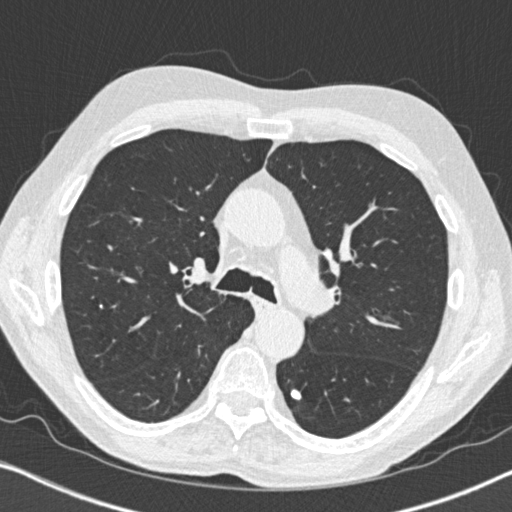
This is axial slice 508 of 764 (slice 1 is the lowest) of a chest CT; the image is 331 mm wide and the slice is 1.00 mm thick. Pulmonary nodule outlined by all four readers; box left=289, top=388, right=303, bottom=402 (the union of the readers' outlines on this slice); longest diameter on this slice 7.5–10.8 mm across the four outlines. The readers' ratings, as ranges where they differ, for the whole nodule: texture 5/5 (solid), all four readers agreeing; margin 5/5 (circumscribed), all four readers agreeing; sphericity from 4/5 to 5/5 (round) across the four readers; calcification solid calcification from all four readers; internal structure soft tissue from all four readers; subtlety 5/5, all four readers agreeing; malignancy likelihood 1/5 from all four readers. Scale key (1–5): texture non-solid→solid, margin indistinct→circumscribed, sphericity linear→round, subtlety extremely subtle→obvious, malignancy likelihood highly unlikely→highly suspicious of cancer. Box edges are in pixels from the top-left corner of the image.
Acquired at 120 kVp and reconstructed with the B31f kernel.